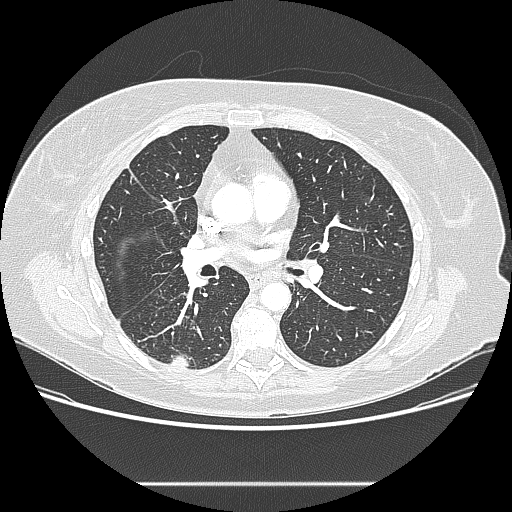
Slice 133/238 of a chest CT, counting up from the lowest; image width 380 mm, slice thickness 1.25 mm. Pulmonary nodule, outlined by all four readers. Box on this slice left=170, top=356, right=189, bottom=369, the union of the readers' outlines on this slice; longest diameter on this slice 13.2–14.3 mm across the four outlines. The readers' ratings, as ranges where they differ, for the whole nodule: texture 5/5 (solid), all four readers agreeing; margin from 4/5 to 5/5 (circumscribed) across the four readers; sphericity from 3/5 (ovoid) to 5/5 (round) across the four readers; calcification absent, all four readers agreeing; internal structure soft tissue, all four readers agreeing; subtlety rated between 3 and 5 out of 5 by the four readers; malignancy likelihood rated between 2 and 4 out of 5 by the four readers. Scale key (1–5): texture non-solid→solid, margin indistinct→circumscribed, sphericity linear→round, subtlety extremely subtle→obvious, malignancy likelihood highly unlikely→highly suspicious of cancer. Box edges are in pixels from the top-left corner of the image.
Scan settings: 120 kVp, LUNG reconstruction kernel.